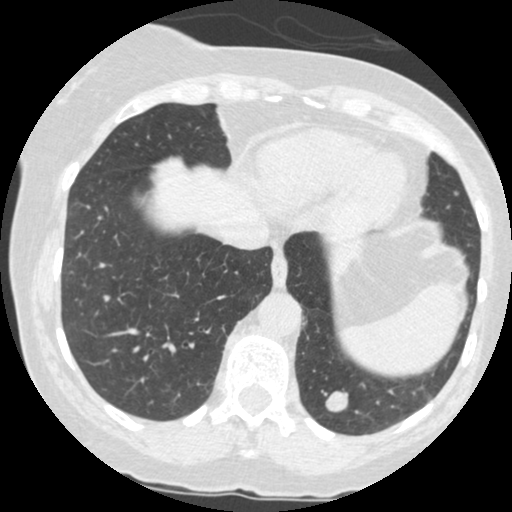
One axial slice (117 of 484, counting up from the lowest) of a chest CT acquired at 120 kVp with the STANDARD kernel; the image is 300 mm wide and the slice is 1.25 mm thick.
Pulmonary nodule at left=323, top=390, right=348, bottom=413 (box = the union of the readers' outlines on this slice), outlined by all four readers; longest diameter on this slice 14.6 mm on average over the four outlines (13.7–15.5 mm). The readers' prevailing ratings and who disagreed, for the whole nodule: texture 5/5 (solid), all four readers agreeing; margin 5/5 (circumscribed), all four readers agreeing; sphericity 4/5 by two of four readers; the rest gave 3/5 (ovoid) (one), 5/5 (round) (one); calcification absent from all four readers; internal structure soft tissue from all four readers; subtlety 5/5, all four readers agreeing; malignancy likelihood 5/5 by two of four readers; the rest gave 2/5 (one), 3/5 (one). Scale key (1–5): texture non-solid→solid, margin indistinct→circumscribed, sphericity linear→round, subtlety extremely subtle→obvious, malignancy likelihood highly unlikely→highly suspicious of cancer. Box edges are in pixels from the top-left corner of the image.